Axial slice 90 of 133 of a chest CT (slice 1 is the lowest), reconstructed with the LUNG kernel at 120 kVp; 2.50 mm slice thickness and 360 mm image width.
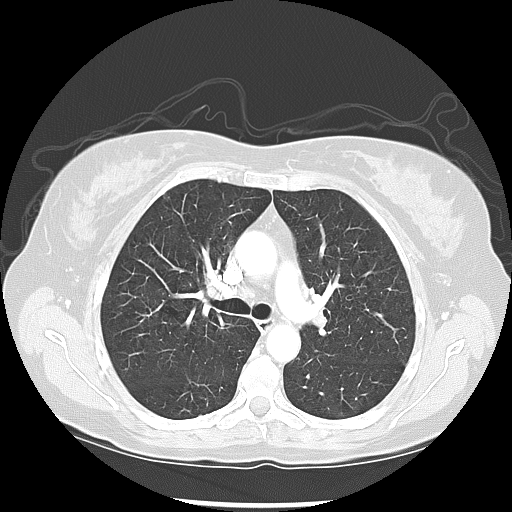
Pulmonary nodule, outlined by two of the four readers, one of them on this slice. Box on this slice left=163, top=192, right=171, bottom=202, the one reader's outline on this slice; longest diameter on this slice 7.3 mm. Ratings, median across the readers with their spread, for the whole nodule: texture 1/5 (non-solid) from both readers; median margin 1.5/5 (readers ranged 1/5 (indistinct) to 2/5); sphericity 4/5 at the median of two readers, spread 3/5 (ovoid) to 5/5 (round); calcification absent, both readers agreeing; internal structure soft tissue from both readers; median subtlety 1.5/5 (readers ranged 1–2); malignancy likelihood 2.5/5 at the median of two readers, spread 2–3. Scale key (1–5): texture non-solid→solid, margin indistinct→circumscribed, sphericity linear→round, subtlety extremely subtle→obvious, malignancy likelihood highly unlikely→highly suspicious of cancer. Box edges are in pixels from the top-left corner of the image.